Chest CT, axial plane, 120 kVp, kernel BONE. Slice 227/253 from the bottom of the scan; thickness 1.25 mm; image width 320 mm.
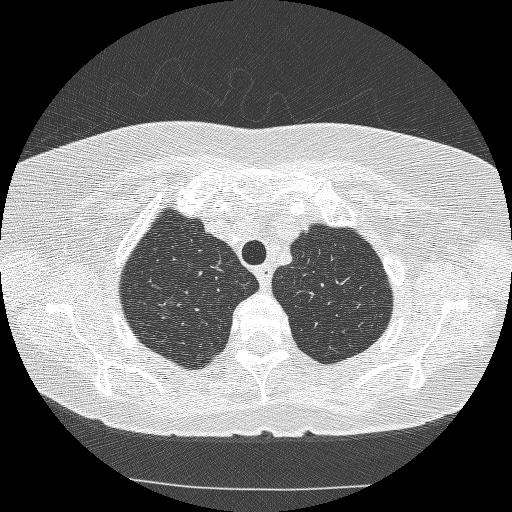
Pulmonary nodule, outlined by all four readers, two of them on this slice. Box on this slice left=161, top=300, right=175, bottom=317, the union of the readers' outlines on this slice; median longest diameter on this slice 8.5 mm (readers' outlines 4.4–12.5 mm). Median ratings and the readers' spread, for the whole nodule: median texture 1/5 (non-solid) (readers ranged 1/5 (non-solid) to 3/5 (part-solid)); margin 3/5 at the median of four readers, spread 2/5 to 4/5; median sphericity 3.5/5 (readers ranged 2/5 to 4/5); calcification absent, all four readers agreeing; internal structure soft tissue from all four readers; median subtlety 4/5 (readers ranged 3–5); malignancy likelihood 4/5 at the median of four readers, spread 3–5. Scale key (1–5): texture non-solid→solid, margin indistinct→circumscribed, sphericity linear→round, subtlety extremely subtle→obvious, malignancy likelihood highly unlikely→highly suspicious of cancer. Box edges are in pixels from the top-left corner of the image.